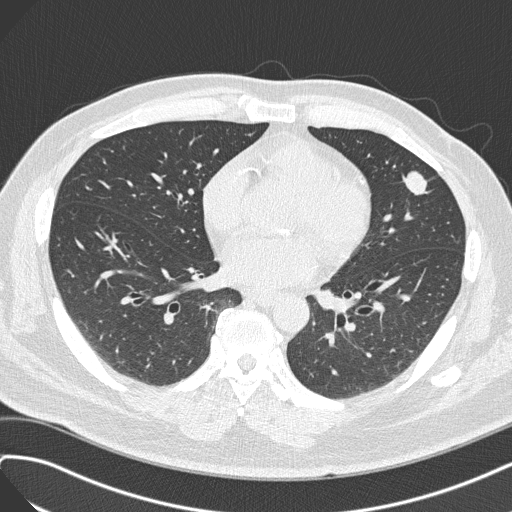
One axial slice (146 of 308, counting up from the lowest) of a chest CT acquired at 120 kVp with the B45f kernel; the image is 360 mm wide and the slice is 1.00 mm thick.
Pulmonary nodule outlined by all four readers; box left=402, top=170, right=430, bottom=196 (the union of the readers' outlines on this slice); the four outlines give a longest diameter on this slice between 18.9 and 22.7 mm. Ratings across the readers, for the whole nodule: texture 5/5 (solid) from all four readers; margin from 4/5 to 5/5 (circumscribed) across the four readers; sphericity from 3/5 (ovoid) to 5/5 (round) across the four readers; calcification absent, all four readers agreeing; internal structure soft tissue, all four readers agreeing; subtlety 5/5 from all four readers; malignancy likelihood rated between 3 and 5 out of 5 by the four readers. Scale key (1–5): texture non-solid→solid, margin indistinct→circumscribed, sphericity linear→round, subtlety extremely subtle→obvious, malignancy likelihood highly unlikely→highly suspicious of cancer. Box edges are in pixels from the top-left corner of the image.